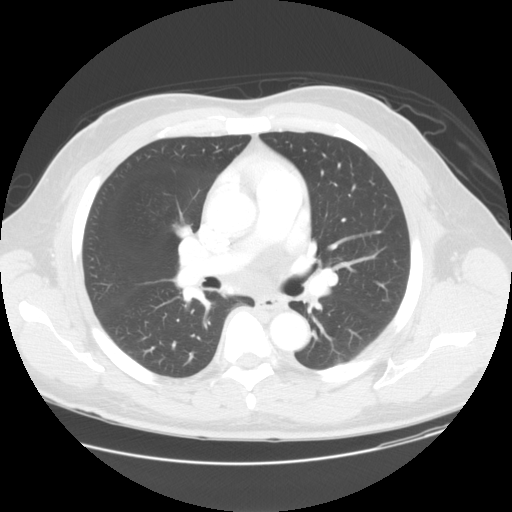
Axial slice 87 of 144 of a chest CT (slice 1 is the lowest), reconstructed with the STANDARD kernel at 120 kVp; 2.50 mm slice thickness and 400 mm image width.
Pulmonary nodule outlined by three of the four readers; box left=175, top=225, right=193, bottom=239 (the union of the readers' outlines on this slice); longest diameter on this slice 11.5–13.7 mm across the three outlines. The readers' ratings, as ranges where they differ, for the whole nodule: texture 5/5 (solid) from all three readers; margin from 4/5 to 5/5 (circumscribed) across the three readers; sphericity from 3/5 (ovoid) to 4/5 across the three readers; calcification: absent (two), non-central calcification (one); internal structure soft tissue, all three readers agreeing; subtlety 4–5/5 (the readers disagree); malignancy likelihood 3–4/5 (the readers disagree). Scale key (1–5): texture non-solid→solid, margin indistinct→circumscribed, sphericity linear→round, subtlety extremely subtle→obvious, malignancy likelihood highly unlikely→highly suspicious of cancer. Box edges are in pixels from the top-left corner of the image.